One axial slice (101 of 280, counting up from the lowest) of a chest CT acquired at 120 kVp with the D kernel; the image is 425 mm wide and the slice is 1.00 mm thick.
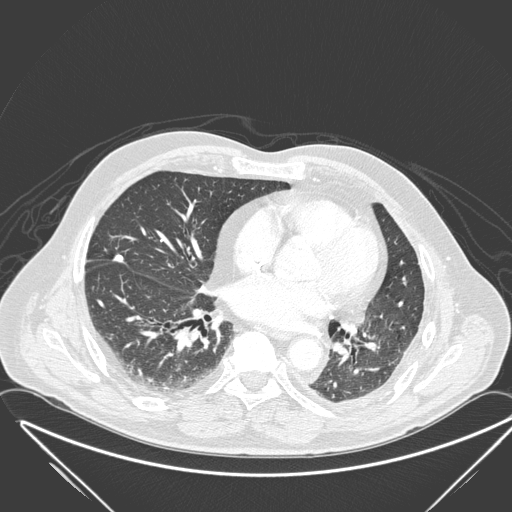
Pulmonary nodule, outlined by all four readers. Box on this slice left=111, top=254, right=124, bottom=263, the union of the readers' outlines on this slice; median longest diameter on this slice 9.1 mm (readers' outlines 7.9–10.8 mm). Ratings, median across the readers with their spread, for the whole nodule: texture 5/5 (solid) from all four readers; median margin 4.5/5 (readers ranged 4/5 to 5/5 (circumscribed)); median sphericity 4/5 (readers ranged 3/5 (ovoid) to 5/5 (round)); calcification split among the readers: absent (two), solid calcification (two); internal structure soft tissue, all four readers agreeing; subtlety 5/5, all four readers agreeing; malignancy likelihood 3/5 at the median of four readers, spread 1–5. Scale key (1–5): texture non-solid→solid, margin indistinct→circumscribed, sphericity linear→round, subtlety extremely subtle→obvious, malignancy likelihood highly unlikely→highly suspicious of cancer. Box edges are in pixels from the top-left corner of the image.